Axial slice 358 of 503 of a chest CT (slice 1 is the lowest), reconstructed with the STANDARD kernel at 120 kVp; 1.25 mm slice thickness and 380 mm image width.
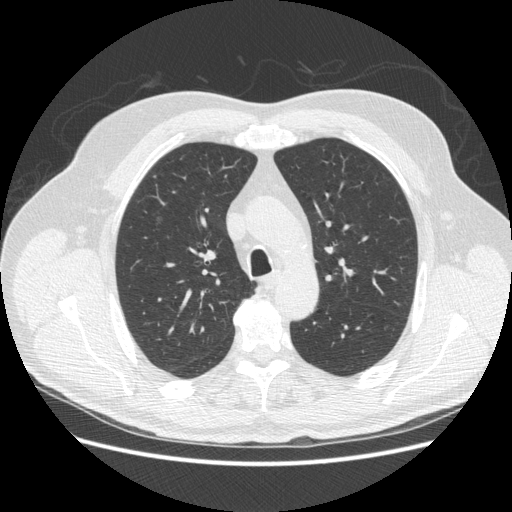
Pulmonary nodule at left=155, top=215, right=163, bottom=224 (box = the union of the readers' outlines on this slice), outlined by all four readers; longest diameter on this slice 6.9 mm on average over the four outlines (6.0–7.4 mm). The readers' prevailing ratings and who disagreed, for the whole nodule: most readers (three of four) put texture at 1/5 (non-solid), others 3/5 (part-solid) (one); margin split among the readers: 2/5 (one), 3/5 (one), 4/5 (one), 5/5 (circumscribed) (one); sphericity split among the readers: 4/5 (two), 5/5 (round) (two); calcification absent, all four readers agreeing; internal structure soft tissue from all four readers; subtlety 1/5 by two of four readers; the rest gave 2/5 (one), 5/5 (one); malignancy likelihood split among the readers: 2/5 (two), 4/5 (two). Scale key (1–5): texture non-solid→solid, margin indistinct→circumscribed, sphericity linear→round, subtlety extremely subtle→obvious, malignancy likelihood highly unlikely→highly suspicious of cancer. Box edges are in pixels from the top-left corner of the image.